One axial slice (388 of 557, counting up from the lowest) of a chest CT acquired at 120 kVp with the STANDARD kernel; the image is 360 mm wide and the slice is 1.25 mm thick.
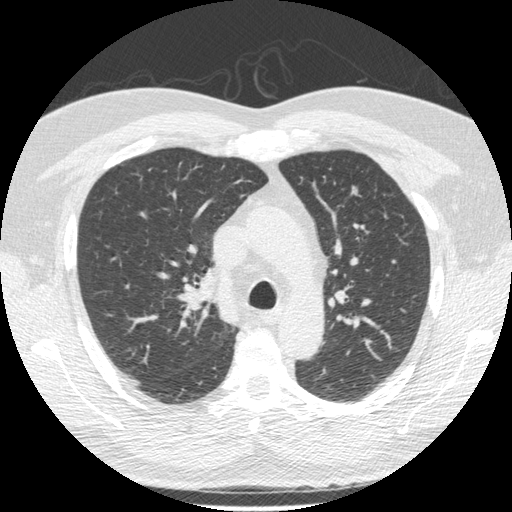
Pulmonary nodule at left=350, top=185, right=358, bottom=196 (box = that reader's outline on this slice), outlined by one of the four readers; longest diameter on this slice 8.5 mm. That reader's ratings, for the whole nodule: texture 1/5 (non-solid); margin 3/5; sphericity 3/5 (ovoid); calcification absent; internal structure soft tissue; subtlety 2/5; malignancy likelihood 3/5. Scale key (1–5): texture non-solid→solid, margin indistinct→circumscribed, sphericity linear→round, subtlety extremely subtle→obvious, malignancy likelihood highly unlikely→highly suspicious of cancer. Box edges are in pixels from the top-left corner of the image.